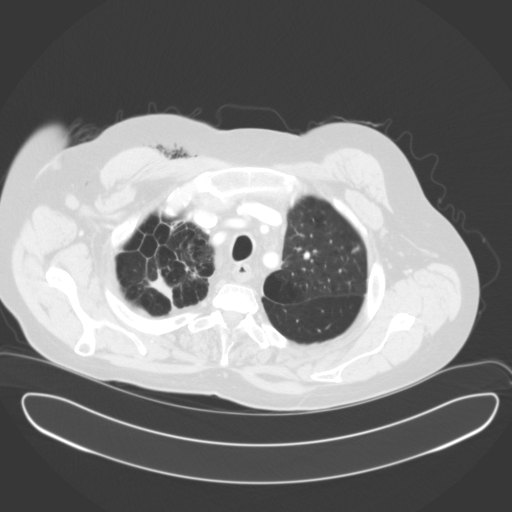
Axial chest CT slice 137 of 153 (counted from the lowest slice); tube voltage 120 kVp, convolution kernel B31f; slices 3.00 mm thick, image width 428 mm.
Pulmonary nodule, outlined by two of the four readers. Box on this slice left=304, top=251, right=310, bottom=259, the union of the readers' outlines on this slice; the two outlines give a longest diameter on this slice between 5.4 and 7.5 mm. Ratings across the readers, for the whole nodule: texture 5/5 (solid) from both readers; margin from 3/5 to 5/5 (circumscribed) across the two readers; sphericity 5/5 (round) from both readers; calcification split among the readers: absent (one), central calcification (one); internal structure soft tissue, both readers agreeing; subtlety from 3/5 to 4/5 across the two readers; malignancy likelihood 1/5, both readers agreeing. Scale key (1–5): texture non-solid→solid, margin indistinct→circumscribed, sphericity linear→round, subtlety extremely subtle→obvious, malignancy likelihood highly unlikely→highly suspicious of cancer. Box edges are in pixels from the top-left corner of the image.